Chest CT, axial plane, 120 kVp, kernel B30f. Slice 292/558 from the bottom of the scan; thickness 0.75 mm; image width 332 mm.
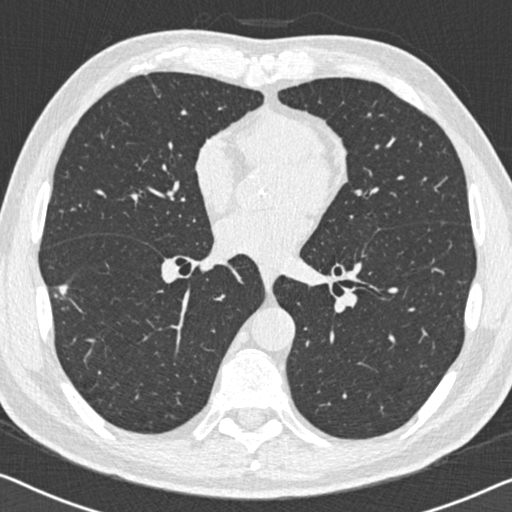
Pulmonary nodule, outlined by all four readers. Box on this slice left=54, top=284, right=68, bottom=299, the union of the readers' outlines on this slice; longest diameter on this slice 8.4 mm on average over the four outlines (6.7–11.5 mm). The readers' prevailing ratings and who disagreed, for the whole nodule: texture 5/5 (solid) by two of four readers; the rest gave 3/5 (part-solid) (one), 4/5 (one); margin 4/5 by two of four readers; the rest gave 1/5 (indistinct) (one), 2/5 (one); sphericity split among the readers: 2/5 (two), 4/5 (two); calcification absent from all four readers; internal structure soft tissue, all four readers agreeing; subtlety 5/5 by three of four readers; the rest gave 4/5 (one); most readers (three of four) put malignancy likelihood at 4/5, others 5/5 (one). Scale key (1–5): texture non-solid→solid, margin indistinct→circumscribed, sphericity linear→round, subtlety extremely subtle→obvious, malignancy likelihood highly unlikely→highly suspicious of cancer. Box edges are in pixels from the top-left corner of the image.